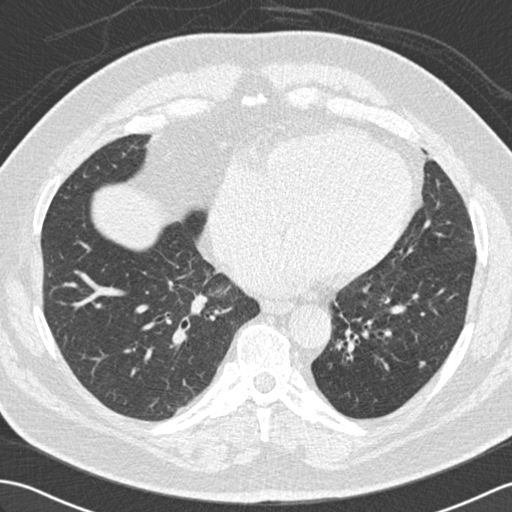
Axial chest CT slice 70 of 172 (counted from the lowest slice); tube voltage 120 kVp, convolution kernel B30f; slices 2.00 mm thick, image width 350 mm.
Pulmonary nodule at left=419, top=360, right=427, bottom=369 (box = the union of the readers' outlines on this slice), outlined by all four readers; longest diameter on this slice 4.8–6.8 mm across the four outlines. Ratings across the readers, for the whole nodule: texture from 4/5 to 5/5 (solid) across the four readers; margin from 4/5 to 5/5 (circumscribed) across the four readers; sphericity from 3/5 (ovoid) to 5/5 (round) across the four readers; calcification absent, all four readers agreeing; internal structure soft tissue, all four readers agreeing; subtlety rated between 2 and 5 out of 5 by the four readers; malignancy likelihood 2–5/5 (the readers disagree). Scale key (1–5): texture non-solid→solid, margin indistinct→circumscribed, sphericity linear→round, subtlety extremely subtle→obvious, malignancy likelihood highly unlikely→highly suspicious of cancer. Box edges are in pixels from the top-left corner of the image.